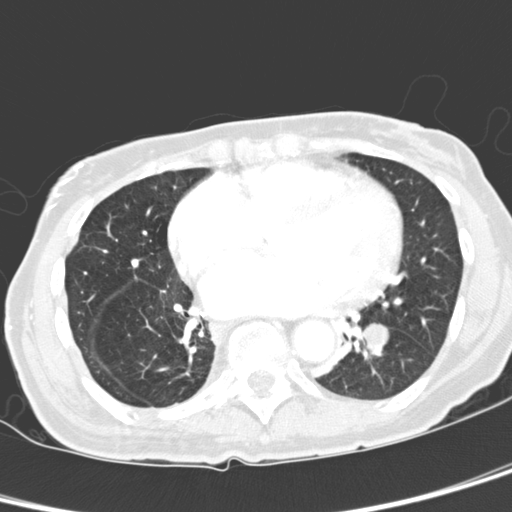
Slice 147/321 of a chest CT, counting up from the lowest; image width 285 mm, slice thickness 2.00 mm. Pulmonary nodule at left=361, top=323, right=389, bottom=352 (box = the union of the readers' outlines on this slice), outlined by all four readers; median longest diameter on this slice 16.0 mm (readers' outlines 15.5–16.4 mm). Ratings, median across the readers with their spread, for the whole nodule: median texture 4.5/5 (readers ranged 4/5 to 5/5 (solid)); median margin 4.5/5 (readers ranged 3/5 to 5/5 (circumscribed)); median sphericity 5/5 (round) (readers ranged 4/5 to 5/5 (round)); calcification absent from all four readers; internal structure soft tissue, all four readers agreeing; subtlety 5/5 at the median of four readers, spread 4–5; median malignancy likelihood 4/5 (readers ranged 2–5). Scale key (1–5): texture non-solid→solid, margin indistinct→circumscribed, sphericity linear→round, subtlety extremely subtle→obvious, malignancy likelihood highly unlikely→highly suspicious of cancer. Box edges are in pixels from the top-left corner of the image.
Scan settings: 120 kVp, D reconstruction kernel.